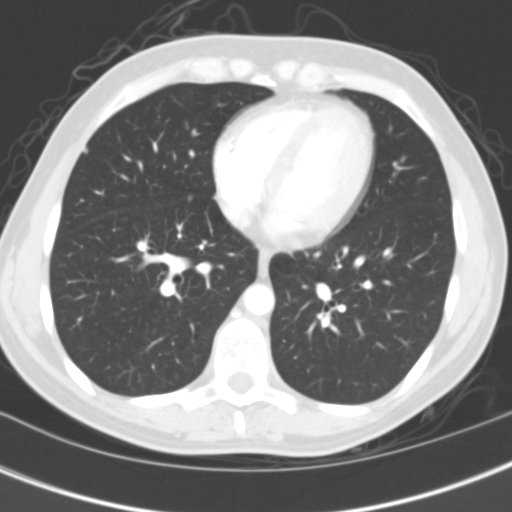
This is axial slice 58 of 122 (slice 1 is the lowest) of a chest CT; the image is 290 mm wide and the slice is 3.00 mm thick. Pulmonary nodule outlined by two of the four readers; box left=83, top=147, right=88, bottom=154 (the union of the readers' outlines on this slice); the two outlines give a longest diameter on this slice of 4.1 mm. The readers' ratings, as ranges where they differ, for the whole nodule: texture from 4/5 to 5/5 (solid) across the two readers; margin 4/5, both readers agreeing; sphericity from 2/5 to 4/5 across the two readers; calcification absent, both readers agreeing; internal structure soft tissue, both readers agreeing; subtlety rated between 4 and 5 out of 5 by the two readers; malignancy likelihood rated between 1 and 3 out of 5 by the two readers. Scale key (1–5): texture non-solid→solid, margin indistinct→circumscribed, sphericity linear→round, subtlety extremely subtle→obvious, malignancy likelihood highly unlikely→highly suspicious of cancer. Box edges are in pixels from the top-left corner of the image.
Scan settings: 120 kVp, B31f reconstruction kernel.